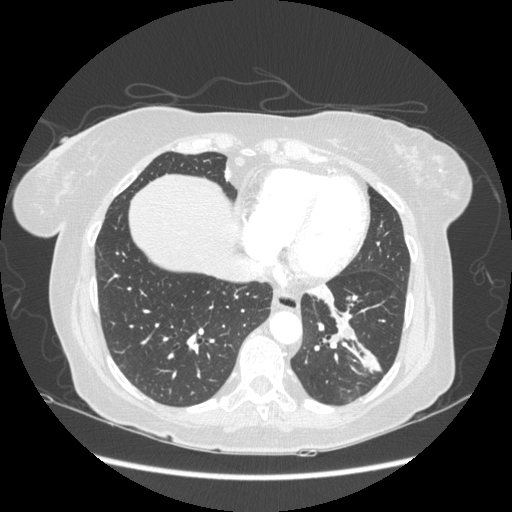
Axial slice 73 of 230 of a chest CT (slice 1 is the lowest), reconstructed with the STANDARD kernel at 120 kVp; 1.25 mm slice thickness and 380 mm image width.
Pulmonary nodule, outlined by all four readers. Box on this slice left=360, top=347, right=382, bottom=373, the union of the readers' outlines on this slice; longest diameter on this slice 14.4–22.0 mm across the four outlines. Ratings across the readers, for the whole nodule: texture 5/5 (solid), all four readers agreeing; margin from 3/5 to 5/5 (circumscribed) across the four readers; sphericity from 3/5 (ovoid) to 5/5 (round) across the four readers; calcification absent from all four readers; internal structure soft tissue from all four readers; subtlety 5/5 from all four readers; malignancy likelihood from 3/5 to 5/5 across the four readers. Scale key (1–5): texture non-solid→solid, margin indistinct→circumscribed, sphericity linear→round, subtlety extremely subtle→obvious, malignancy likelihood highly unlikely→highly suspicious of cancer. Box edges are in pixels from the top-left corner of the image.